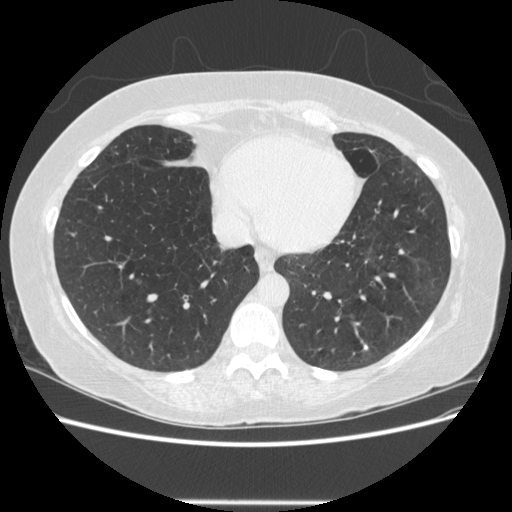
Axial slice 174 of 513 of a chest CT (slice 1 is the lowest), reconstructed with the STANDARD kernel at 120 kVp; 1.25 mm slice thickness and 360 mm image width.
Pulmonary nodule, outlined by all four readers. Box on this slice left=363, top=344, right=368, bottom=351, the union of the readers' outlines on this slice; longest diameter on this slice 4.3 mm on average over the four outlines (3.1–5.4 mm). The readers' prevailing ratings and who disagreed, for the whole nodule: texture 5/5 (solid) from all four readers; margin 5/5 (circumscribed) by two of four readers; the rest gave 1/5 (indistinct) (one), 4/5 (one); sphericity 5/5 (round) by three of four readers; the rest gave 3/5 (ovoid) (one); calcification solid calcification by three of four readers, absent (one); internal structure soft tissue from all four readers; subtlety 5/5 by three of four readers; the rest gave 4/5 (one); malignancy likelihood 1/5 by three of four readers; the rest gave 4/5 (one). Scale key (1–5): texture non-solid→solid, margin indistinct→circumscribed, sphericity linear→round, subtlety extremely subtle→obvious, malignancy likelihood highly unlikely→highly suspicious of cancer. Box edges are in pixels from the top-left corner of the image.